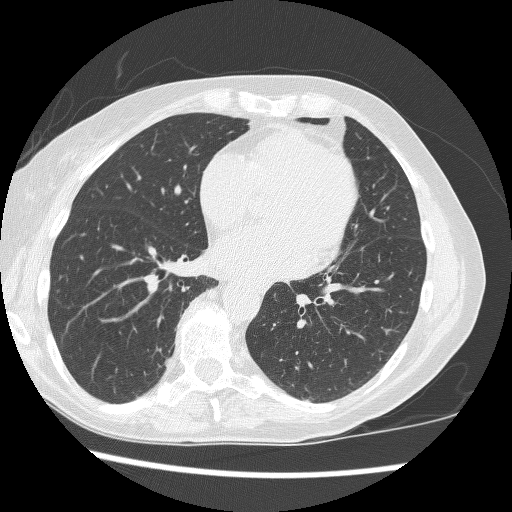
One axial slice (123 of 257, counting up from the lowest) of a chest CT acquired at 120 kVp with the BONE kernel; the image is 321 mm wide and the slice is 1.25 mm thick.
Pulmonary nodule at left=164, top=358, right=173, bottom=368 (box = the union of the readers' outlines on this slice), outlined by all four readers; the four outlines give a longest diameter on this slice between 6.2 and 8.0 mm. Ratings across the readers, for the whole nodule: texture from 4/5 to 5/5 (solid) across the four readers; margin from 3/5 to 4/5 across the four readers; sphericity from 2/5 to 3/5 (ovoid) across the four readers; calcification absent from all four readers; internal structure soft tissue, all four readers agreeing; subtlety rated between 3 and 4 out of 5 by the four readers; malignancy likelihood 2–3/5 (the readers disagree). Scale key (1–5): texture non-solid→solid, margin indistinct→circumscribed, sphericity linear→round, subtlety extremely subtle→obvious, malignancy likelihood highly unlikely→highly suspicious of cancer. Box edges are in pixels from the top-left corner of the image.